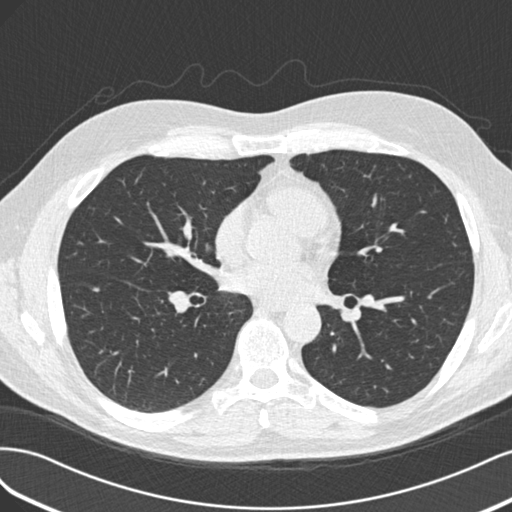
Axial chest CT slice 99 of 193 (counted from the lowest slice); 2.00 mm thick, image width 360 mm. Pulmonary nodule outlined by one of the four readers; box left=94, top=287, right=100, bottom=292 (that reader's outline on this slice); longest diameter on this slice 4.7 mm. That reader's ratings, for the whole nodule: texture 4/5; margin 3/5; sphericity 2/5; calcification absent; internal structure soft tissue; subtlety 3/5; malignancy likelihood 2/5. Scale key (1–5): texture non-solid→solid, margin indistinct→circumscribed, sphericity linear→round, subtlety extremely subtle→obvious, malignancy likelihood highly unlikely→highly suspicious of cancer. Box edges are in pixels from the top-left corner of the image.
Tube voltage 120 kVp; convolution kernel B30f.